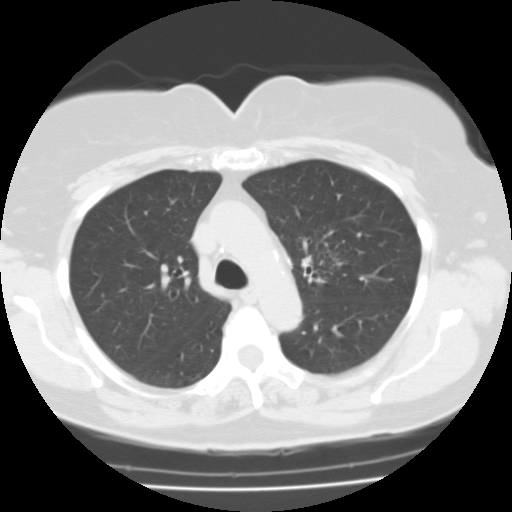
Slice 79/112 of a chest CT, counting up from the lowest; image width 333 mm, slice thickness 3.00 mm. No nodule of 3 mm or larger was outlined by any of the four readers on this slice.
Acquired at 135 kVp and reconstructed with the FC01 kernel.